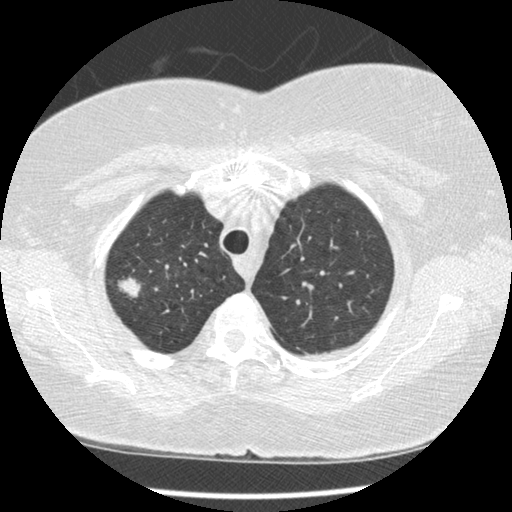
Slice 299/375 of a chest CT, counting up from the lowest; image width 320 mm, slice thickness 1.25 mm. Pulmonary nodule at left=113, top=276, right=143, bottom=299 (box = the union of the readers' outlines on this slice), outlined by all four readers; the four outlines give a longest diameter on this slice between 15.4 and 18.8 mm. Ratings across the readers, for the whole nodule: texture from 4/5 to 5/5 (solid) across the four readers; margin from 3/5 to 5/5 (circumscribed) across the four readers; sphericity from 2/5 to 5/5 (round) across the four readers; calcification absent from all four readers; internal structure soft tissue, all four readers agreeing; subtlety 5/5, all four readers agreeing; malignancy likelihood rated between 3 and 5 out of 5 by the four readers. Scale key (1–5): texture non-solid→solid, margin indistinct→circumscribed, sphericity linear→round, subtlety extremely subtle→obvious, malignancy likelihood highly unlikely→highly suspicious of cancer. Box edges are in pixels from the top-left corner of the image.
Acquired at 120 kVp and reconstructed with the STANDARD kernel.